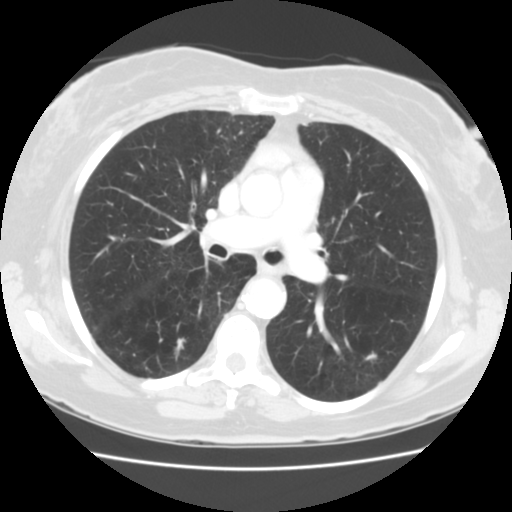
Slice 84/133 of a chest CT, counting up from the lowest; image width 320 mm, slice thickness 2.50 mm. Pulmonary nodule, outlined by all four readers. Box on this slice left=364, top=351, right=378, bottom=361, the union of the readers' outlines on this slice; the four outlines give a longest diameter on this slice between 5.0 and 9.3 mm. Ratings across the readers, for the whole nodule: texture from 4/5 to 5/5 (solid) across the four readers; margin from 3/5 to 5/5 (circumscribed) across the four readers; sphericity from 3/5 (ovoid) to 5/5 (round) across the four readers; calcification absent, all four readers agreeing; internal structure soft tissue from all four readers; subtlety 3–4/5 (the readers disagree); malignancy likelihood rated between 2 and 4 out of 5 by the four readers. Scale key (1–5): texture non-solid→solid, margin indistinct→circumscribed, sphericity linear→round, subtlety extremely subtle→obvious, malignancy likelihood highly unlikely→highly suspicious of cancer. Box edges are in pixels from the top-left corner of the image.
Acquired at 120 kVp and reconstructed with the STANDARD kernel.